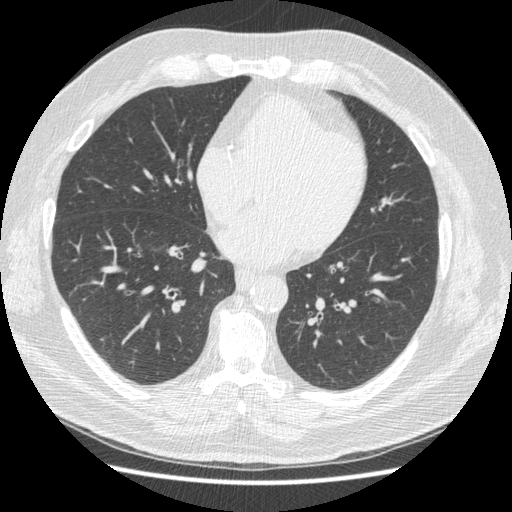
Axial chest CT slice 197 of 487 (counted from the lowest slice); 1.25 mm thick, image width 360 mm. None of the four readers outlined a nodule of 3 mm or more on this slice.
Tube voltage 120 kVp; convolution kernel STANDARD.